One axial slice (225 of 429, counting up from the lowest) of a chest CT acquired at 120 kVp with the STANDARD kernel; the image is 300 mm wide and the slice is 1.25 mm thick.
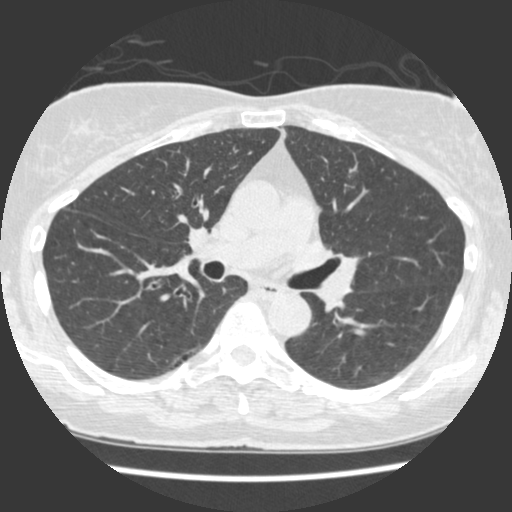
Pulmonary nodule outlined by one of the four readers; box left=281, top=128, right=286, bottom=139 (that reader's outline on this slice); longest diameter on this slice 6.9 mm. Ratings by that reader, for the whole nodule: texture 5/5 (solid); margin 2/5; sphericity 2/5; calcification absent; internal structure soft tissue; subtlety 2/5; malignancy likelihood 1/5. Scale key (1–5): texture non-solid→solid, margin indistinct→circumscribed, sphericity linear→round, subtlety extremely subtle→obvious, malignancy likelihood highly unlikely→highly suspicious of cancer. Box edges are in pixels from the top-left corner of the image.